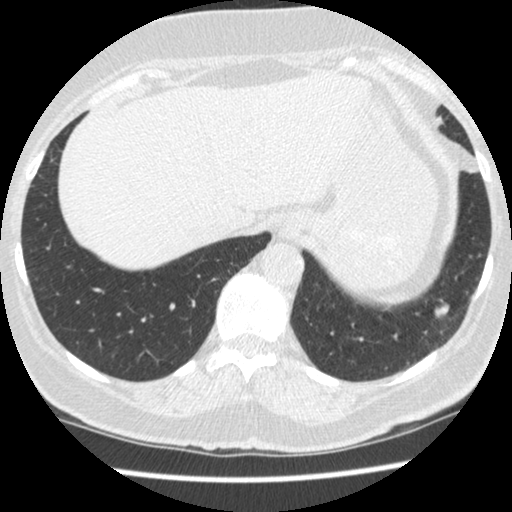
Axial chest CT slice 102 of 481 (counted from the lowest slice); 1.25 mm thick, image width 310 mm. Pulmonary nodule outlined by all four readers; box left=434, top=299, right=450, bottom=319 (the union of the readers' outlines on this slice); median longest diameter on this slice 11.7 mm (readers' outlines 10.4–13.0 mm). Ratings, median across the readers with their spread, for the whole nodule: texture 5/5 (solid), all four readers agreeing; median margin 4.5/5 (readers ranged 4/5 to 5/5 (circumscribed)); sphericity 4/5 at the median of four readers, spread 4/5 to 5/5 (round); calcification absent from all four readers; internal structure soft tissue from all four readers; median subtlety 5/5 (readers ranged 4–5); median malignancy likelihood 3.5/5 (readers ranged 2–5). Scale key (1–5): texture non-solid→solid, margin indistinct→circumscribed, sphericity linear→round, subtlety extremely subtle→obvious, malignancy likelihood highly unlikely→highly suspicious of cancer. Box edges are in pixels from the top-left corner of the image.
Tube voltage 120 kVp; convolution kernel STANDARD.